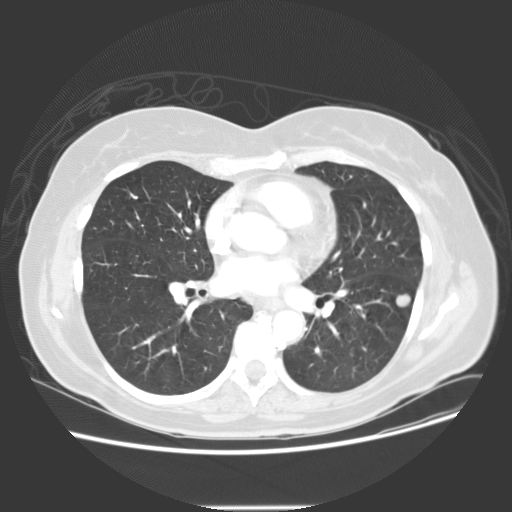
This is axial slice 69 of 133 (slice 1 is the lowest) of a chest CT; the image is 380 mm wide and the slice is 2.50 mm thick. Pulmonary nodule at left=395, top=293, right=413, bottom=308 (box = the union of the readers' outlines on this slice), outlined by all four readers; longest diameter on this slice 13.0 mm on average over the four outlines (12.2–13.9 mm). Ratings, by the readers' most common answer with dissent counted, for the whole nodule: texture 5/5 (solid), all four readers agreeing; most readers (three of four) put margin at 5/5 (circumscribed), others 4/5 (one); sphericity split among the readers: 4/5 (two), 5/5 (round) (two); calcification absent from all four readers; internal structure soft tissue, all four readers agreeing; subtlety 5/5 by two of four readers; the rest gave 3/5 (one), 4/5 (one); most readers (three of four) put malignancy likelihood at 4/5, others 2/5 (one). Scale key (1–5): texture non-solid→solid, margin indistinct→circumscribed, sphericity linear→round, subtlety extremely subtle→obvious, malignancy likelihood highly unlikely→highly suspicious of cancer. Box edges are in pixels from the top-left corner of the image.
Acquired at 120 kVp and reconstructed with the STANDARD kernel.